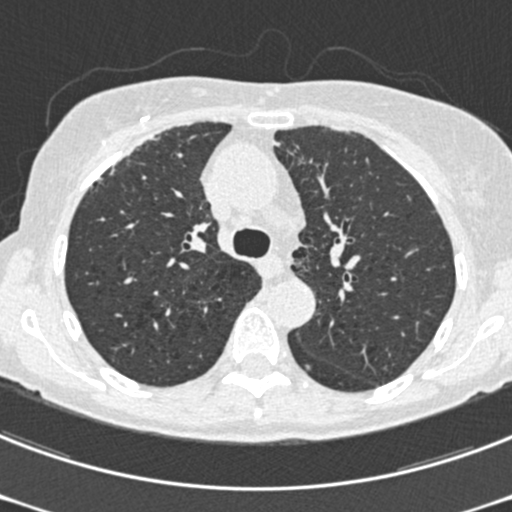
One axial slice (323 of 489, counting up from the lowest) of a chest CT acquired at 120 kVp with the B30f kernel; the image is 290 mm wide and the slice is 0.75 mm thick.
Pulmonary nodule, outlined by two of the four readers. Box on this slice left=304, top=363, right=311, bottom=370, the union of the readers' outlines on this slice; median longest diameter on this slice 4.7 mm (readers' outlines 4.1–5.2 mm). Median ratings and the readers' spread, for the whole nodule: texture 4.5/5 at the median of two readers, spread 4/5 to 5/5 (solid); margin 3.5/5 at the median of two readers, spread 3/5 to 4/5; median sphericity 4/5 (readers ranged 3/5 (ovoid) to 5/5 (round)); calcification absent, both readers agreeing; internal structure soft tissue, both readers agreeing; subtlety 4/5 at the median of two readers, spread 3–5; malignancy likelihood 2.5/5 at the median of two readers, spread 2–3. Scale key (1–5): texture non-solid→solid, margin indistinct→circumscribed, sphericity linear→round, subtlety extremely subtle→obvious, malignancy likelihood highly unlikely→highly suspicious of cancer. Box edges are in pixels from the top-left corner of the image.